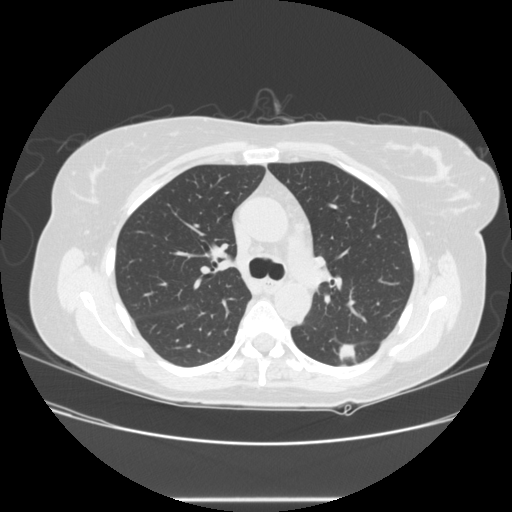
Axial slice 166 of 245 of a chest CT (slice 1 is the lowest), reconstructed with the STANDARD kernel at 120 kVp; 1.25 mm slice thickness and 374 mm image width.
Pulmonary nodule at left=338, top=344, right=357, bottom=363 (box = the union of the readers' outlines on this slice), outlined by all four readers; longest diameter on this slice 15.4 mm on average over the four outlines (14.0–17.7 mm). The readers' prevailing ratings and who disagreed, for the whole nodule: texture 5/5 (solid), all four readers agreeing; margin 4/5 by two of four readers; the rest gave 1/5 (indistinct) (one), 3/5 (one); sphericity 2/5 by two of four readers; the rest gave 3/5 (ovoid) (one), 4/5 (one); calcification absent, all four readers agreeing; internal structure soft tissue from all four readers; subtlety 5/5 from all four readers; most readers (three of four) put malignancy likelihood at 5/5, others 4/5 (one). Scale key (1–5): texture non-solid→solid, margin indistinct→circumscribed, sphericity linear→round, subtlety extremely subtle→obvious, malignancy likelihood highly unlikely→highly suspicious of cancer. Box edges are in pixels from the top-left corner of the image.